Chest CT, axial plane, 120 kVp, kernel STANDARD. Slice 174/484 from the bottom of the scan; thickness 1.25 mm; image width 320 mm.
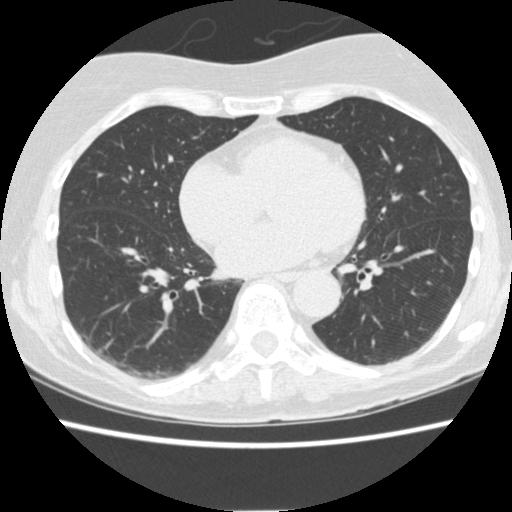
The readers outlined no nodule of 3 mm or more on this slice.